Axial slice 47 of 230 of a chest CT (slice 1 is the lowest), reconstructed with the BONE kernel at 120 kVp; 1.25 mm slice thickness and 375 mm image width.
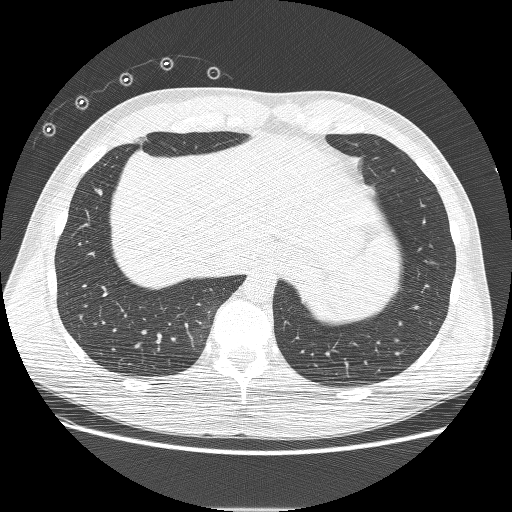
Pulmonary nodule, outlined by two of the four readers. Box on this slice left=96, top=190, right=103, bottom=195, the union of the readers' outlines on this slice; median longest diameter on this slice 5.3 mm (readers' outlines 5.3 mm). Median ratings and the readers' spread, for the whole nodule: texture 5/5 (solid) from both readers; median margin 4.5/5 (readers ranged 4/5 to 5/5 (circumscribed)); median sphericity 2.5/5 (readers ranged 2/5 to 3/5 (ovoid)); calcification absent, both readers agreeing; internal structure soft tissue, both readers agreeing; median subtlety 2/5 (readers ranged 1–3); median malignancy likelihood 2.5/5 (readers ranged 2–3). Scale key (1–5): texture non-solid→solid, margin indistinct→circumscribed, sphericity linear→round, subtlety extremely subtle→obvious, malignancy likelihood highly unlikely→highly suspicious of cancer. Box edges are in pixels from the top-left corner of the image.